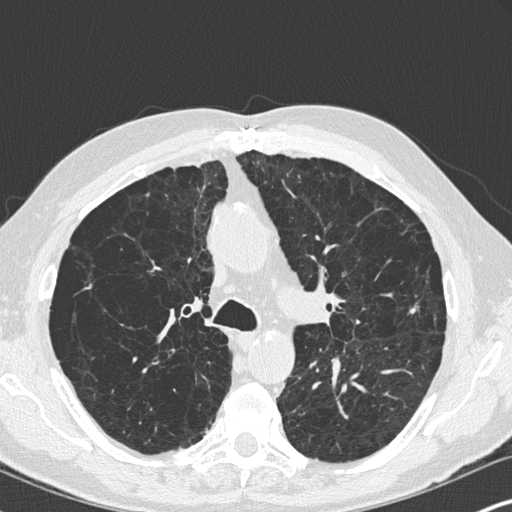
Axial chest CT slice 214 of 347 (counted from the lowest slice); tube voltage 120 kVp, convolution kernel B45f; slices 1.00 mm thick, image width 320 mm.
Pulmonary nodule outlined by one of the four readers; box left=409, top=308, right=416, bottom=314 (that reader's outline on this slice); longest diameter on this slice 5.0 mm. That reader's ratings, for the whole nodule: texture 5/5 (solid); margin 4/5; sphericity 4/5; calcification absent; internal structure soft tissue; subtlety 5/5; malignancy likelihood 2/5. Scale key (1–5): texture non-solid→solid, margin indistinct→circumscribed, sphericity linear→round, subtlety extremely subtle→obvious, malignancy likelihood highly unlikely→highly suspicious of cancer. Box edges are in pixels from the top-left corner of the image.